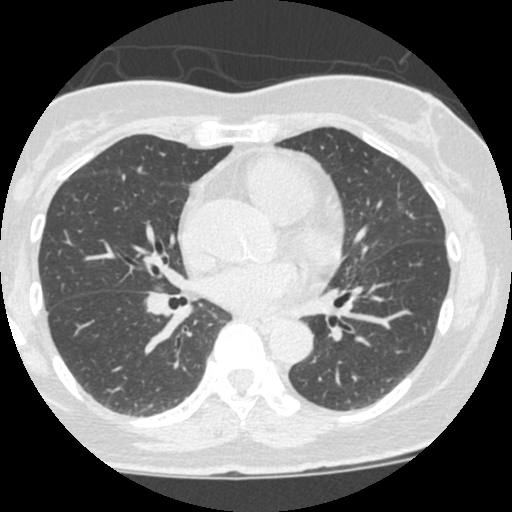
Axial slice 268 of 490 of a chest CT (slice 1 is the lowest), reconstructed with the STANDARD kernel at 120 kVp; 1.25 mm slice thickness and 280 mm image width.
Pulmonary nodule, outlined by two of the four readers. Box on this slice left=394, top=191, right=405, bottom=220, the union of the readers' outlines on this slice; median longest diameter on this slice 10.9 mm (readers' outlines 5.9–15.9 mm). Median ratings and the readers' spread, for the whole nodule: texture 1/5 (non-solid), both readers agreeing; margin 1.5/5 at the median of two readers, spread 1/5 (indistinct) to 2/5; sphericity 3.5/5 at the median of two readers, spread 2/5 to 5/5 (round); calcification absent from both readers; internal structure soft tissue, both readers agreeing; median subtlety 3/5 (readers ranged 1–5); malignancy likelihood 2.5/5 at the median of two readers, spread 2–3. Scale key (1–5): texture non-solid→solid, margin indistinct→circumscribed, sphericity linear→round, subtlety extremely subtle→obvious, malignancy likelihood highly unlikely→highly suspicious of cancer. Box edges are in pixels from the top-left corner of the image.